Chest CT, axial plane, 120 kVp, kernel BONE. Slice 149/244 from the bottom of the scan; thickness 1.25 mm; image width 373 mm.
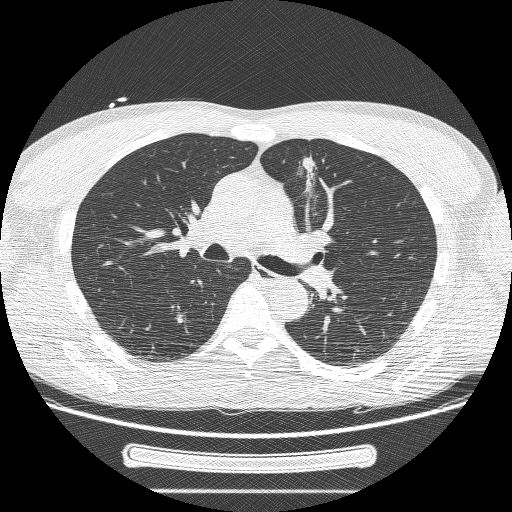
Pulmonary nodule at left=301, top=155, right=315, bottom=174 (box = the union of the readers' outlines on this slice), outlined by three of the four readers; longest diameter on this slice 12.1 mm on average over the three outlines (11.9–12.4 mm). Ratings, by the readers' most common answer with dissent counted, for the whole nodule: texture 5/5 (solid) by two of three readers; the rest gave 3/5 (part-solid) (one); margin split among the readers: 1/5 (indistinct) (one), 2/5 (one), 3/5 (one); sphericity split among the readers: 2/5 (one), 3/5 (ovoid) (one), 4/5 (one); calcification absent from all three readers; internal structure soft tissue from all three readers; subtlety 5/5, all three readers agreeing; most readers (two of three) put malignancy likelihood at 5/5, others 3/5 (one). Scale key (1–5): texture non-solid→solid, margin indistinct→circumscribed, sphericity linear→round, subtlety extremely subtle→obvious, malignancy likelihood highly unlikely→highly suspicious of cancer. Box edges are in pixels from the top-left corner of the image.